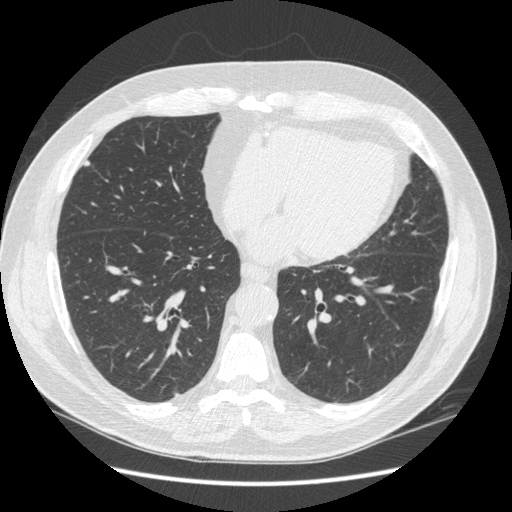
Axial chest CT slice 180 of 462 (counted from the lowest slice); tube voltage 120 kVp, convolution kernel STANDARD; slices 1.25 mm thick, image width 380 mm.
Pulmonary nodule, outlined by all four readers. Box on this slice left=82, top=160, right=90, bottom=167, the union of the readers' outlines on this slice; longest diameter on this slice 5.4–7.0 mm across the four outlines. Ratings across the readers, for the whole nodule: texture 5/5 (solid), all four readers agreeing; margin from 4/5 to 5/5 (circumscribed) across the four readers; sphericity from 2/5 to 5/5 (round) across the four readers; calcification absent, all four readers agreeing; internal structure soft tissue, all four readers agreeing; subtlety 3–4/5 (the readers disagree); malignancy likelihood rated between 1 and 3 out of 5 by the four readers. Scale key (1–5): texture non-solid→solid, margin indistinct→circumscribed, sphericity linear→round, subtlety extremely subtle→obvious, malignancy likelihood highly unlikely→highly suspicious of cancer. Box edges are in pixels from the top-left corner of the image.